One axial slice (217 of 513, counting up from the lowest) of a chest CT acquired at 120 kVp with the STANDARD kernel; the image is 360 mm wide and the slice is 1.25 mm thick.
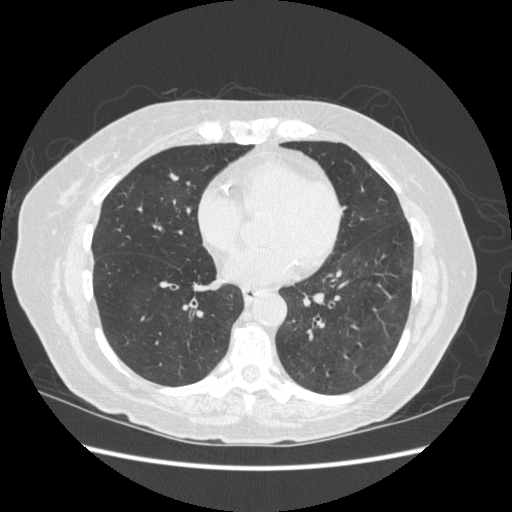
Pulmonary nodule at left=168, top=171, right=180, bottom=182 (box = the union of the readers' outlines on this slice), outlined by three of the four readers; the three outlines give a longest diameter on this slice between 7.2 and 8.2 mm. The readers' ratings, as ranges where they differ, for the whole nodule: texture from 4/5 to 5/5 (solid) across the three readers; margin from 3/5 to 5/5 (circumscribed) across the three readers; sphericity 3/5 (ovoid) from all three readers; calcification absent, all three readers agreeing; internal structure soft tissue, all three readers agreeing; subtlety 4/5, all three readers agreeing; malignancy likelihood from 1/5 to 4/5 across the three readers. Scale key (1–5): texture non-solid→solid, margin indistinct→circumscribed, sphericity linear→round, subtlety extremely subtle→obvious, malignancy likelihood highly unlikely→highly suspicious of cancer. Box edges are in pixels from the top-left corner of the image.